Chest CT, axial plane, 120 kVp, kernel STANDARD. Slice 280/375 from the bottom of the scan; thickness 1.25 mm; image width 320 mm.
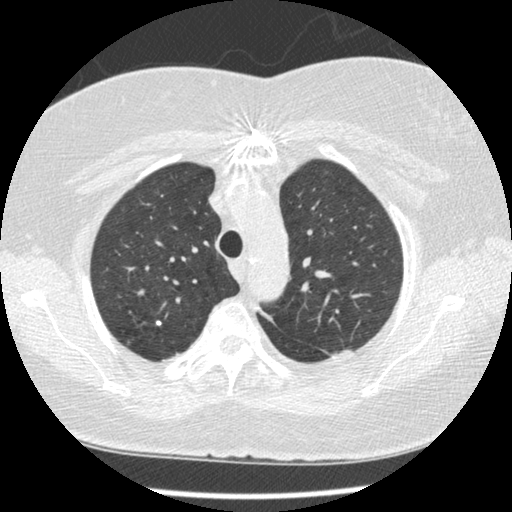
Pulmonary nodule, outlined by three of the four readers. Box on this slice left=154, top=320, right=162, bottom=326, the union of the readers' outlines on this slice; median longest diameter on this slice 3.6 mm (readers' outlines 3.4–5.6 mm). Ratings, median across the readers with their spread, for the whole nodule: texture 5/5 (solid), all three readers agreeing; margin 5/5 (circumscribed) from all three readers; sphericity 5/5 (round) at the median of three readers, spread 4/5 to 5/5 (round); calcification: solid calcification (two), absent (one); internal structure soft tissue from all three readers; median subtlety 4/5 (readers ranged 4–5); malignancy likelihood 1/5 at the median of three readers, spread 1–2. Scale key (1–5): texture non-solid→solid, margin indistinct→circumscribed, sphericity linear→round, subtlety extremely subtle→obvious, malignancy likelihood highly unlikely→highly suspicious of cancer. Box edges are in pixels from the top-left corner of the image.